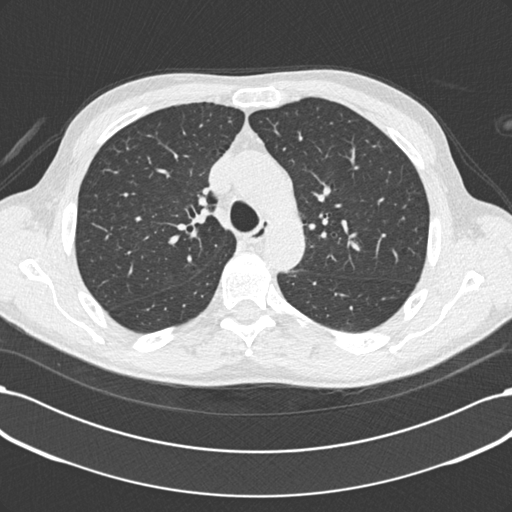
Chest CT, axial plane, 120 kVp, kernel B30f. Slice 142/198 from the bottom of the scan; thickness 2.00 mm; image width 360 mm.
No nodule 3 mm or larger was outlined here by any reader.